Axial slice 221 of 369 of a chest CT (slice 1 is the lowest), reconstructed with the STANDARD kernel at 120 kVp; 1.25 mm slice thickness and 360 mm image width.
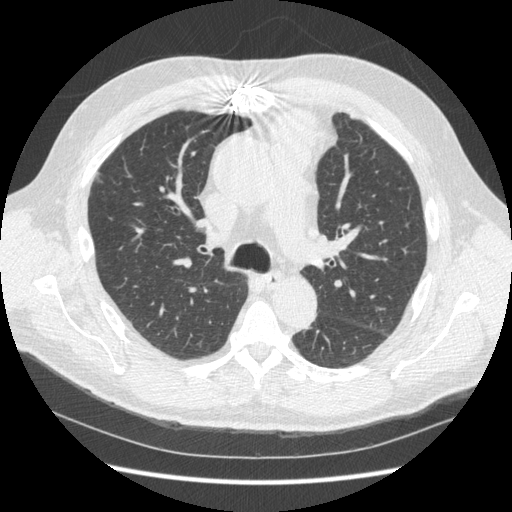
Pulmonary nodule at left=94, top=173, right=102, bottom=182 (box = that reader's outline on this slice), outlined by one of the four readers; longest diameter on this slice 7.0 mm. Ratings by that reader, for the whole nodule: texture 1/5 (non-solid); margin 1/5 (indistinct); sphericity 3/5 (ovoid); calcification absent; internal structure soft tissue; subtlety 3/5; malignancy likelihood 3/5. Scale key (1–5): texture non-solid→solid, margin indistinct→circumscribed, sphericity linear→round, subtlety extremely subtle→obvious, malignancy likelihood highly unlikely→highly suspicious of cancer. Box edges are in pixels from the top-left corner of the image.